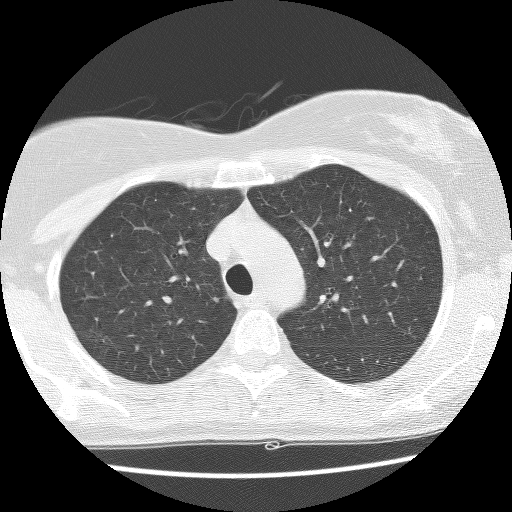
Slice 95/127 of a chest CT, counting up from the lowest; image width 300 mm, slice thickness 2.50 mm. Pulmonary nodule, outlined by two of the four readers, one of them on this slice. Box on this slice left=101, top=337, right=105, bottom=342, the one reader's outline on this slice; longest diameter on this slice 3.3 mm. The readers' ratings, as ranges where they differ, for the whole nodule: texture 3/5 (part-solid), both readers agreeing; margin 1/5 (indistinct) from both readers; sphericity 2/5, both readers agreeing; calcification absent, both readers agreeing; internal structure soft tissue, both readers agreeing; subtlety 4/5, both readers agreeing; malignancy likelihood 3/5, both readers agreeing. Scale key (1–5): texture non-solid→solid, margin indistinct→circumscribed, sphericity linear→round, subtlety extremely subtle→obvious, malignancy likelihood highly unlikely→highly suspicious of cancer. Box edges are in pixels from the top-left corner of the image.
Tube voltage 140 kVp; convolution kernel BONE.